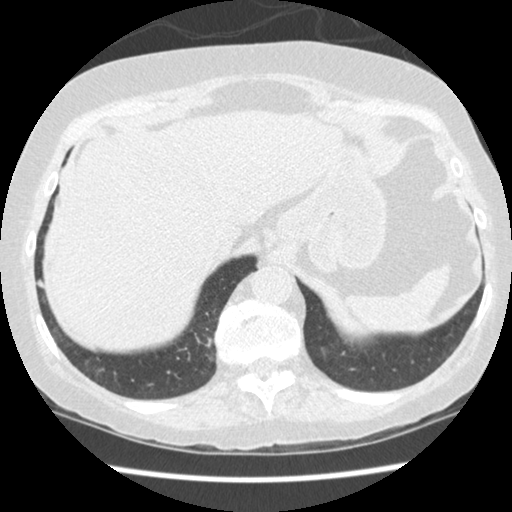
Slice 59/458 of a chest CT, counting up from the lowest; image width 320 mm, slice thickness 1.25 mm. Pulmonary nodule, outlined by one of the four readers. Box on this slice left=37, top=280, right=43, bottom=288, that reader's outline on this slice; longest diameter on this slice 5.6 mm. Ratings by that reader, for the whole nodule: texture 5/5 (solid); margin 4/5; sphericity 3/5 (ovoid); calcification absent; internal structure soft tissue; subtlety 3/5; malignancy likelihood 1/5. Scale key (1–5): texture non-solid→solid, margin indistinct→circumscribed, sphericity linear→round, subtlety extremely subtle→obvious, malignancy likelihood highly unlikely→highly suspicious of cancer. Box edges are in pixels from the top-left corner of the image.
Tube voltage 120 kVp; convolution kernel STANDARD.